Axial slice 49 of 150 of a chest CT (slice 1 is the lowest), reconstructed with the STANDARD kernel at 120 kVp; 2.50 mm slice thickness and 420 mm image width.
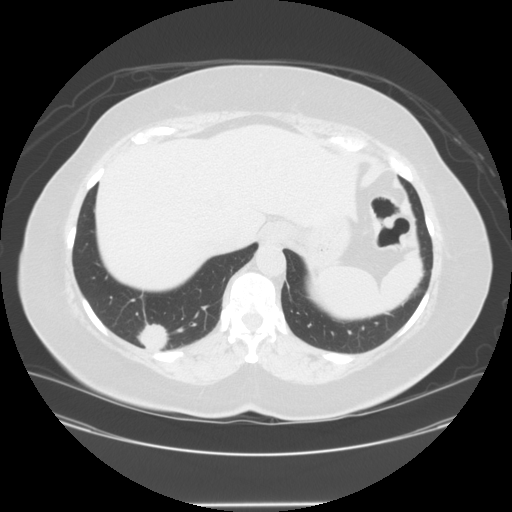
Pulmonary nodule at left=141, top=326, right=166, bottom=349 (box = the union of the readers' outlines on this slice), outlined by three of the four readers; median longest diameter on this slice 21.2 mm (readers' outlines 20.0–24.0 mm). Ratings, median across the readers with their spread, for the whole nodule: texture 5/5 (solid) from all three readers; margin 4/5 at the median of three readers, spread 2/5 to 4/5; median sphericity 4/5 (readers ranged 3/5 (ovoid) to 5/5 (round)); calcification absent, all three readers agreeing; internal structure soft tissue, all three readers agreeing; subtlety 5/5, all three readers agreeing; malignancy likelihood 5/5, all three readers agreeing. Scale key (1–5): texture non-solid→solid, margin indistinct→circumscribed, sphericity linear→round, subtlety extremely subtle→obvious, malignancy likelihood highly unlikely→highly suspicious of cancer. Box edges are in pixels from the top-left corner of the image.